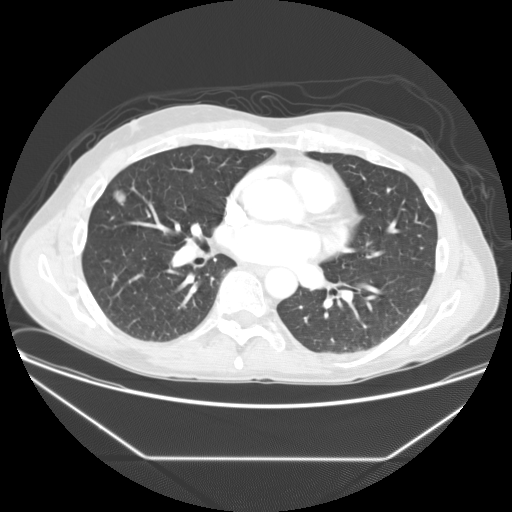
This is axial slice 76 of 137 (slice 1 is the lowest) of a chest CT; the image is 400 mm wide and the slice is 2.50 mm thick. Pulmonary nodule, outlined by all four readers. Box on this slice left=113, top=189, right=126, bottom=206, the union of the readers' outlines on this slice; median longest diameter on this slice 12.4 mm (readers' outlines 11.1–14.5 mm). Ratings, median across the readers with their spread, for the whole nodule: texture 5/5 (solid) from all four readers; median margin 5/5 (circumscribed) (readers ranged 4/5 to 5/5 (circumscribed)); sphericity 4/5 at the median of four readers, spread 4/5 to 5/5 (round); calcification absent, all four readers agreeing; internal structure soft tissue from all four readers; median subtlety 5/5 (readers ranged 3–5); malignancy likelihood 3.5/5 at the median of four readers, spread 2–4. Scale key (1–5): texture non-solid→solid, margin indistinct→circumscribed, sphericity linear→round, subtlety extremely subtle→obvious, malignancy likelihood highly unlikely→highly suspicious of cancer. Box edges are in pixels from the top-left corner of the image.
Acquired at 120 kVp and reconstructed with the STANDARD kernel.